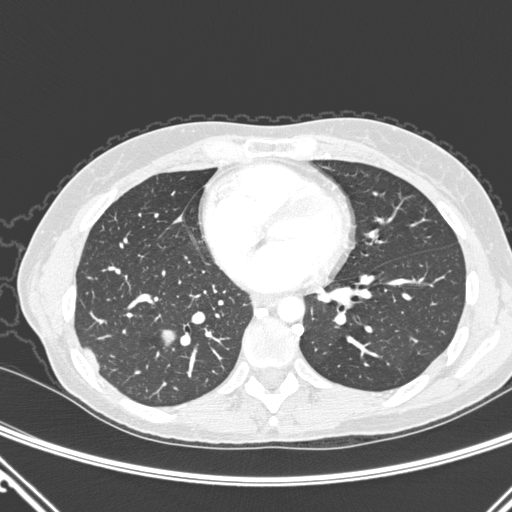
One axial slice (110 of 290, counting up from the lowest) of a chest CT acquired at 120 kVp with the D kernel; the image is 339 mm wide and the slice is 1.00 mm thick.
Pulmonary nodule at left=161, top=329, right=177, bottom=349 (box = the union of the readers' outlines on this slice), outlined by all four readers; longest diameter on this slice 11.1 mm on average over the four outlines (9.8–13.4 mm). The readers' prevailing ratings and who disagreed, for the whole nodule: texture 5/5 (solid), all four readers agreeing; margin split among the readers: 4/5 (two), 5/5 (circumscribed) (two); sphericity 4/5 by two of four readers; the rest gave 2/5 (one), 5/5 (round) (one); calcification absent, all four readers agreeing; internal structure soft tissue, all four readers agreeing; subtlety 5/5 from all four readers; malignancy likelihood 5/5 by two of four readers; the rest gave 3/5 (one), 4/5 (one). Scale key (1–5): texture non-solid→solid, margin indistinct→circumscribed, sphericity linear→round, subtlety extremely subtle→obvious, malignancy likelihood highly unlikely→highly suspicious of cancer. Box edges are in pixels from the top-left corner of the image.